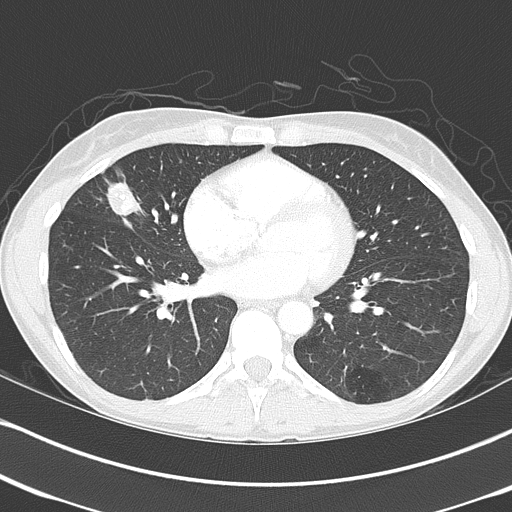
Chest CT, axial plane, 120 kVp, kernel B70f. Slice 184/368 from the bottom of the scan; thickness 2.00 mm; image width 319 mm.
Pulmonary nodule at left=104, top=164, right=142, bottom=216 (box = the union of the readers' outlines on this slice), outlined by all four readers; median longest diameter on this slice 24.0 mm (readers' outlines 23.5–34.0 mm). Ratings, median across the readers with their spread, for the whole nodule: texture 5/5 (solid), all four readers agreeing; margin 4/5 at the median of four readers, spread 2/5 to 5/5 (circumscribed); median sphericity 3/5 (ovoid) (readers ranged 2/5 to 3/5 (ovoid)); calcification split among the readers: laminated calcification (one), absent (one), popcorn calcification (one), non-central calcification (one); internal structure soft tissue from all four readers; subtlety 5/5, all four readers agreeing; median malignancy likelihood 3/5 (readers ranged 1–5). Scale key (1–5): texture non-solid→solid, margin indistinct→circumscribed, sphericity linear→round, subtlety extremely subtle→obvious, malignancy likelihood highly unlikely→highly suspicious of cancer. Box edges are in pixels from the top-left corner of the image.